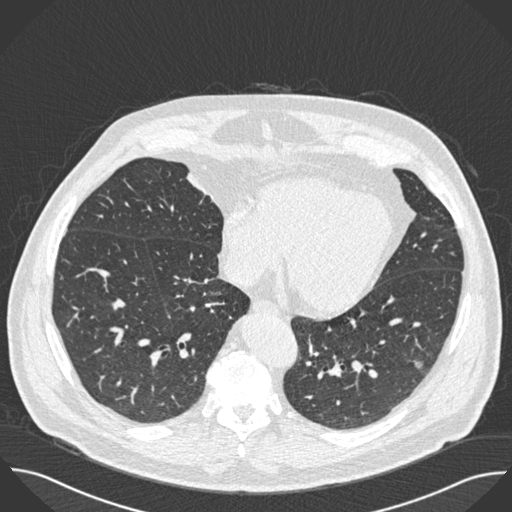
This is axial slice 208 of 493 (slice 1 is the lowest) of a chest CT; the image is 390 mm wide and the slice is 0.75 mm thick. Pulmonary nodule, outlined by all four readers. Box on this slice left=414, top=361, right=423, bottom=368, the union of the readers' outlines on this slice; longest diameter on this slice 6.8 mm on average over the four outlines (6.5–7.2 mm). The readers' prevailing ratings and who disagreed, for the whole nodule: texture 5/5 (solid) from all four readers; margin split among the readers: 4/5 (two), 5/5 (circumscribed) (two); sphericity 3/5 (ovoid) from all four readers; calcification absent by three of four readers, solid calcification (one); internal structure soft tissue, all four readers agreeing; subtlety 4/5 by two of four readers; the rest gave 3/5 (one), 5/5 (one); malignancy likelihood 3/5 by three of four readers; the rest gave 2/5 (one). Scale key (1–5): texture non-solid→solid, margin indistinct→circumscribed, sphericity linear→round, subtlety extremely subtle→obvious, malignancy likelihood highly unlikely→highly suspicious of cancer. Box edges are in pixels from the top-left corner of the image.
Tube voltage 120 kVp; convolution kernel B30f.